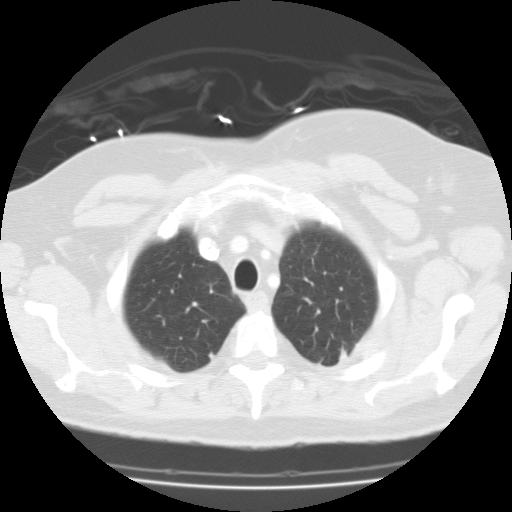
Slice 94/115 of a chest CT, counting up from the lowest; image width 373 mm, slice thickness 3.00 mm. Two pulmonary nodules on this slice, listed from the image's left to its right. (1) Pulmonary nodule, outlined by one of the four readers. Box on this slice left=208, top=352, right=214, bottom=359, that reader's outline on this slice; longest diameter on this slice 5.3 mm. That reader's ratings, for the whole nodule: texture 5/5 (solid); margin 5/5 (circumscribed); sphericity 3/5 (ovoid); calcification solid calcification; internal structure soft tissue; subtlety 5/5; malignancy likelihood 2/5. (2) Pulmonary nodule outlined by one of the four readers; box left=339, top=346, right=347, bottom=361 (that reader's outline on this slice); longest diameter on this slice 11.2 mm. That reader's ratings, for the whole nodule: texture 5/5 (solid); margin 3/5; sphericity 2/5; calcification absent; internal structure fluid; subtlety 5/5; malignancy likelihood 3/5. Scale key (1–5): texture non-solid→solid, margin indistinct→circumscribed, sphericity linear→round, subtlety extremely subtle→obvious, malignancy likelihood highly unlikely→highly suspicious of cancer. Box edges are in pixels from the top-left corner of the image.
Tube voltage 135 kVp; convolution kernel FC01.